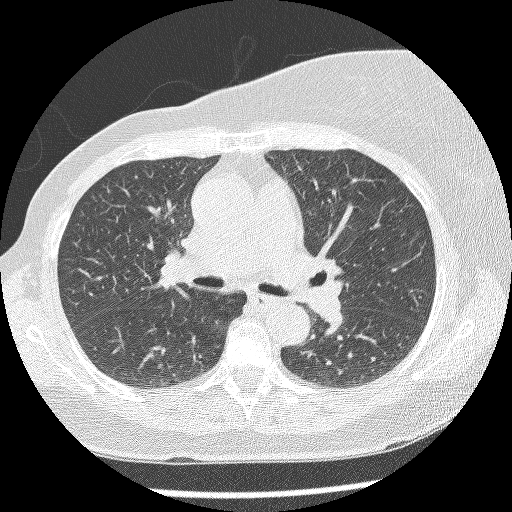
Chest CT, axial plane, 120 kVp, kernel BONE. Slice 143/220 from the bottom of the scan; thickness 1.25 mm; image width 306 mm.
No nodule 3 mm or larger was outlined here by any reader.